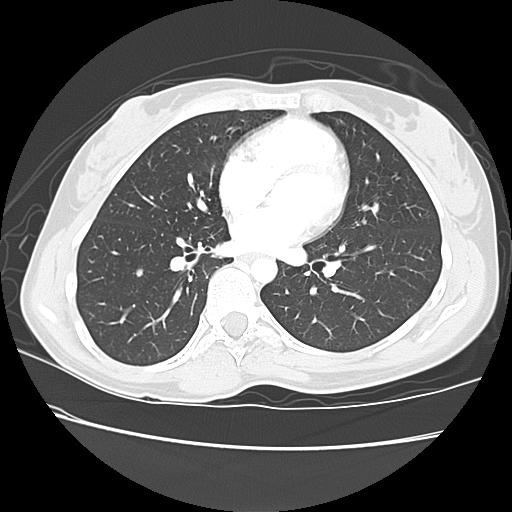
Chest CT, axial plane, 120 kVp, kernel LUNG. Slice 71/140 from the bottom of the scan; thickness 2.50 mm; image width 320 mm.
Pulmonary nodule outlined by all four readers; box left=135, top=268, right=144, bottom=278 (the union of the readers' outlines on this slice); longest diameter on this slice 5.3–6.7 mm across the four outlines. Ratings across the readers, for the whole nodule: texture 5/5 (solid), all four readers agreeing; margin from 4/5 to 5/5 (circumscribed) across the four readers; sphericity from 3/5 (ovoid) to 5/5 (round) across the four readers; calcification split among the readers: solid calcification (two), absent (two); internal structure soft tissue, all four readers agreeing; subtlety from 3/5 to 5/5 across the four readers; malignancy likelihood rated between 1 and 3 out of 5 by the four readers. Scale key (1–5): texture non-solid→solid, margin indistinct→circumscribed, sphericity linear→round, subtlety extremely subtle→obvious, malignancy likelihood highly unlikely→highly suspicious of cancer. Box edges are in pixels from the top-left corner of the image.